Axial chest CT slice 228 of 253 (counted from the lowest slice); tube voltage 120 kVp, convolution kernel BONE; slices 1.25 mm thick, image width 320 mm.
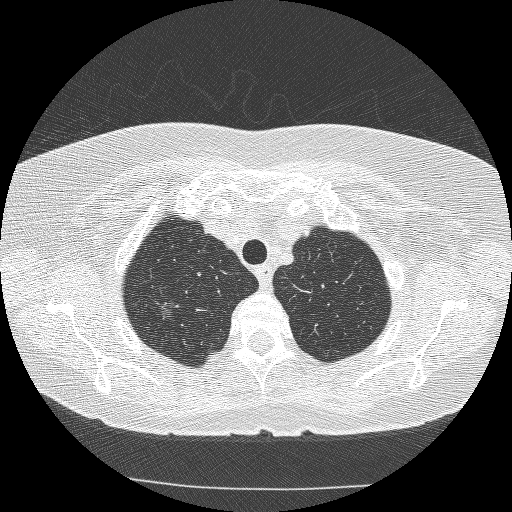
Pulmonary nodule outlined by all four readers; box left=158, top=302, right=174, bottom=319 (the union of the readers' outlines on this slice); the four outlines give a longest diameter on this slice between 9.8 and 12.1 mm. The readers' ratings, as ranges where they differ, for the whole nodule: texture from 1/5 (non-solid) to 3/5 (part-solid) across the four readers; margin from 2/5 to 4/5 across the four readers; sphericity from 2/5 to 4/5 across the four readers; calcification absent from all four readers; internal structure soft tissue, all four readers agreeing; subtlety 3–5/5 (the readers disagree); malignancy likelihood rated between 3 and 5 out of 5 by the four readers. Scale key (1–5): texture non-solid→solid, margin indistinct→circumscribed, sphericity linear→round, subtlety extremely subtle→obvious, malignancy likelihood highly unlikely→highly suspicious of cancer. Box edges are in pixels from the top-left corner of the image.